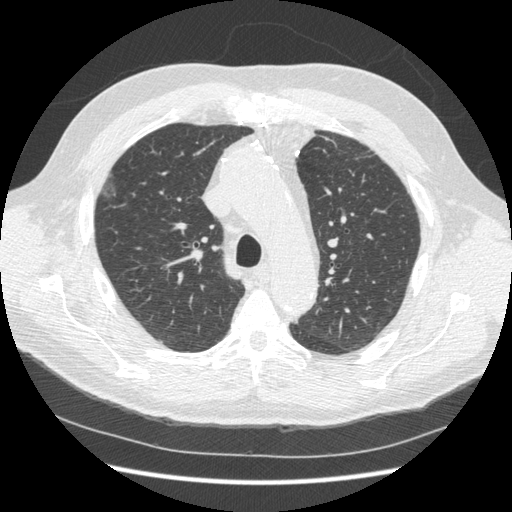
Slice 248/369 of a chest CT, counting up from the lowest; image width 360 mm, slice thickness 1.25 mm. Pulmonary nodule at left=102, top=173, right=115, bottom=198 (box = that reader's outline on this slice), outlined by one of the four readers; longest diameter on this slice 17.9 mm. Ratings by that reader, for the whole nodule: texture 1/5 (non-solid); margin 1/5 (indistinct); sphericity 3/5 (ovoid); calcification absent; internal structure soft tissue; subtlety 3/5; malignancy likelihood 3/5. Scale key (1–5): texture non-solid→solid, margin indistinct→circumscribed, sphericity linear→round, subtlety extremely subtle→obvious, malignancy likelihood highly unlikely→highly suspicious of cancer. Box edges are in pixels from the top-left corner of the image.
Acquired at 120 kVp and reconstructed with the STANDARD kernel.